Axial chest CT slice 153 of 312 (counted from the lowest slice); tube voltage 120 kVp, convolution kernel B45f; slices 1.00 mm thick, image width 340 mm.
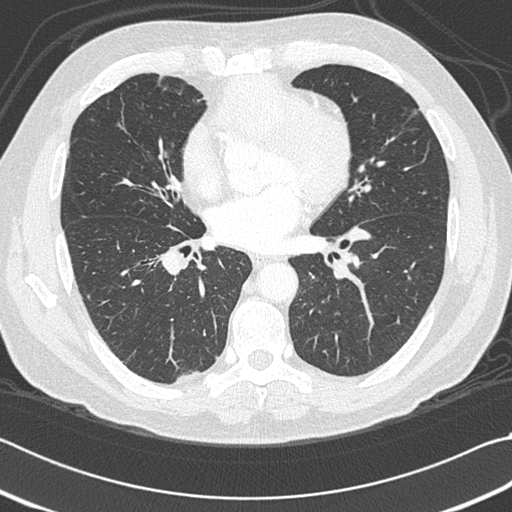
Pulmonary nodule, outlined by one of the four readers. Box on this slice left=358, top=164, right=365, bottom=173, that reader's outline on this slice; longest diameter on this slice 6.5 mm. Ratings by that reader, for the whole nodule: texture 5/5 (solid); margin 3/5; sphericity 2/5; calcification absent; internal structure soft tissue; subtlety 1/5; malignancy likelihood 2/5. Scale key (1–5): texture non-solid→solid, margin indistinct→circumscribed, sphericity linear→round, subtlety extremely subtle→obvious, malignancy likelihood highly unlikely→highly suspicious of cancer. Box edges are in pixels from the top-left corner of the image.